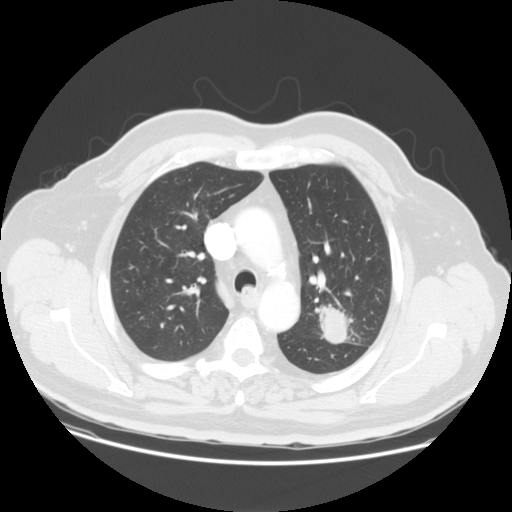
Axial chest CT slice 111 of 149 (counted from the lowest slice); 2.50 mm thick, image width 400 mm. Pulmonary nodule outlined by three of the four readers; box left=316, top=304, right=352, bottom=344 (the union of the readers' outlines on this slice); the three outlines give a longest diameter on this slice between 30.4 and 35.4 mm. The readers' ratings, as ranges where they differ, for the whole nodule: texture 5/5 (solid) from all three readers; margin from 4/5 to 5/5 (circumscribed) across the three readers; sphericity from 4/5 to 5/5 (round) across the three readers; calcification absent, all three readers agreeing; internal structure soft tissue from all three readers; subtlety 5/5 from all three readers; malignancy likelihood 4–5/5 (the readers disagree). Scale key (1–5): texture non-solid→solid, margin indistinct→circumscribed, sphericity linear→round, subtlety extremely subtle→obvious, malignancy likelihood highly unlikely→highly suspicious of cancer. Box edges are in pixels from the top-left corner of the image.
Tube voltage 120 kVp; convolution kernel STANDARD.